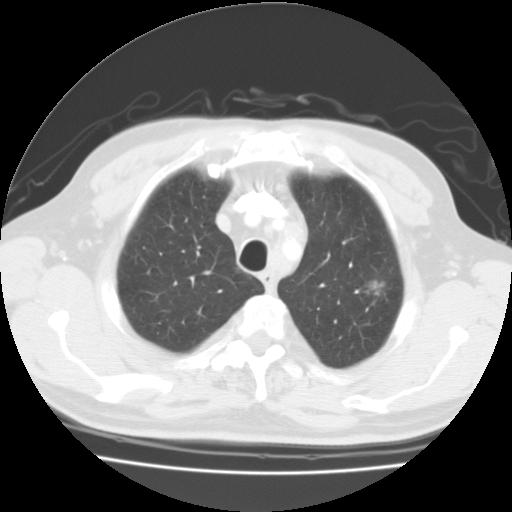
Axial chest CT slice 92 of 114 (counted from the lowest slice); 3.00 mm thick, image width 364 mm. Pulmonary nodule at left=365, top=279, right=386, bottom=297 (box = the union of the readers' outlines on this slice), outlined by all four readers; the four outlines give a longest diameter on this slice between 9.3 and 15.6 mm. The readers' ratings, as ranges where they differ, for the whole nodule: texture from 4/5 to 5/5 (solid) across the four readers; margin from 3/5 to 5/5 (circumscribed) across the four readers; sphericity from 4/5 to 5/5 (round) across the four readers; calcification absent, all four readers agreeing; internal structure soft tissue, all four readers agreeing; subtlety 5/5, all four readers agreeing; malignancy likelihood rated between 4 and 5 out of 5 by the four readers. Scale key (1–5): texture non-solid→solid, margin indistinct→circumscribed, sphericity linear→round, subtlety extremely subtle→obvious, malignancy likelihood highly unlikely→highly suspicious of cancer. Box edges are in pixels from the top-left corner of the image.
Tube voltage 135 kVp; convolution kernel FC01.